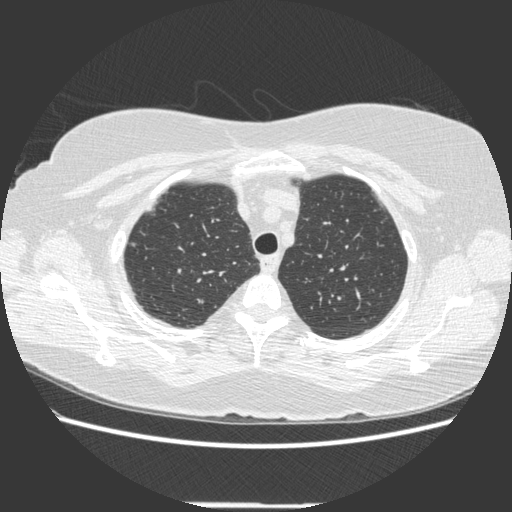
Axial chest CT slice 373 of 452 (counted from the lowest slice); tube voltage 120 kVp, convolution kernel STANDARD; slices 1.25 mm thick, image width 360 mm.
Pulmonary nodule at left=130, top=242, right=138, bottom=247 (box = the union of the readers' outlines on this slice), outlined by two of the four readers; longest diameter on this slice 4.1–6.6 mm across the two outlines. The readers' ratings, as ranges where they differ, for the whole nodule: texture from 3/5 (part-solid) to 5/5 (solid) across the two readers; margin from 3/5 to 5/5 (circumscribed) across the two readers; sphericity 4/5, both readers agreeing; calcification absent from both readers; internal structure soft tissue from both readers; subtlety from 2/5 to 4/5 across the two readers; malignancy likelihood rated between 2 and 3 out of 5 by the two readers. Scale key (1–5): texture non-solid→solid, margin indistinct→circumscribed, sphericity linear→round, subtlety extremely subtle→obvious, malignancy likelihood highly unlikely→highly suspicious of cancer. Box edges are in pixels from the top-left corner of the image.